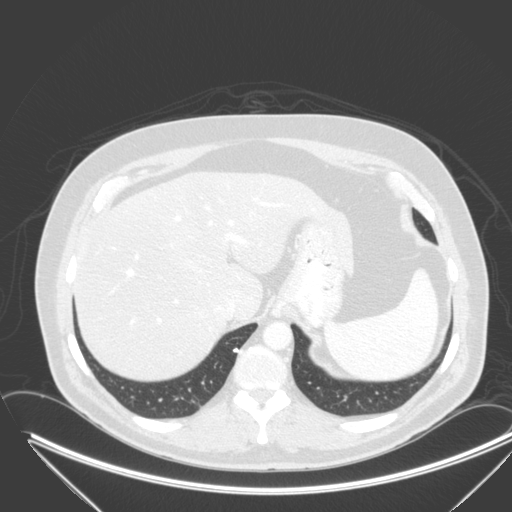
One axial slice (59 of 315, counting up from the lowest) of a chest CT acquired at 120 kVp with the B kernel; the image is 425 mm wide and the slice is 2.00 mm thick.
Pulmonary nodule at left=233, top=348, right=239, bottom=353 (box = the union of the readers' outlines on this slice), outlined by all four readers; median longest diameter on this slice 5.3 mm (readers' outlines 5.3–5.6 mm). Median ratings and the readers' spread, for the whole nodule: texture 5/5 (solid) from all four readers; margin 5/5 (circumscribed) from all four readers; median sphericity 4.5/5 (readers ranged 4/5 to 5/5 (round)); calcification: solid calcification (three), absent (one); internal structure soft tissue from all four readers; median subtlety 4.5/5 (readers ranged 1–5); malignancy likelihood 1/5 at the median of four readers, spread 1–3. Scale key (1–5): texture non-solid→solid, margin indistinct→circumscribed, sphericity linear→round, subtlety extremely subtle→obvious, malignancy likelihood highly unlikely→highly suspicious of cancer. Box edges are in pixels from the top-left corner of the image.